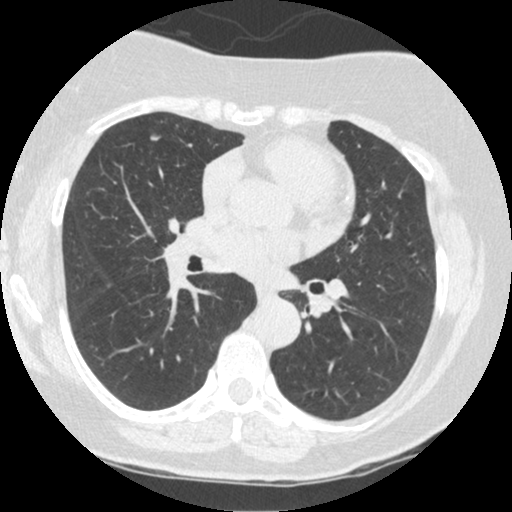
Axial chest CT slice 242 of 463 (counted from the lowest slice); tube voltage 120 kVp, convolution kernel STANDARD; slices 1.25 mm thick, image width 300 mm.
Pulmonary nodule outlined by two of the four readers; box left=149, top=135, right=160, bottom=141 (the union of the readers' outlines on this slice); longest diameter on this slice 6.3 mm on average over the two outlines (6.0–6.7 mm). The readers' prevailing ratings and who disagreed, for the whole nodule: texture 5/5 (solid) from both readers; margin 4/5, both readers agreeing; sphericity split among the readers: 2/5 (one), 3/5 (ovoid) (one); calcification absent, both readers agreeing; internal structure soft tissue, both readers agreeing; subtlety split among the readers: 2/5 (one), 4/5 (one); malignancy likelihood split among the readers: 2/5 (one), 3/5 (one). Scale key (1–5): texture non-solid→solid, margin indistinct→circumscribed, sphericity linear→round, subtlety extremely subtle→obvious, malignancy likelihood highly unlikely→highly suspicious of cancer. Box edges are in pixels from the top-left corner of the image.